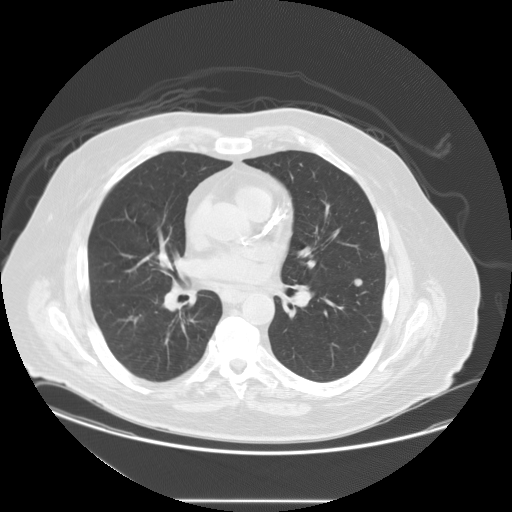
Axial chest CT slice 77 of 133 (counted from the lowest slice); tube voltage 120 kVp, convolution kernel STANDARD; slices 2.50 mm thick, image width 440 mm.
Pulmonary nodule, outlined by all four readers. Box on this slice left=353, top=278, right=363, bottom=287, the union of the readers' outlines on this slice; longest diameter on this slice 8.5 mm on average over the four outlines (7.7–9.3 mm). Ratings, by the readers' most common answer with dissent counted, for the whole nodule: texture 5/5 (solid), all four readers agreeing; margin 5/5 (circumscribed), all four readers agreeing; most readers (three of four) put sphericity at 5/5 (round), others 4/5 (one); calcification absent from all four readers; internal structure soft tissue, all four readers agreeing; subtlety 4/5 by two of four readers; the rest gave 3/5 (one), 5/5 (one); malignancy likelihood 3/5 by three of four readers; the rest gave 2/5 (one). Scale key (1–5): texture non-solid→solid, margin indistinct→circumscribed, sphericity linear→round, subtlety extremely subtle→obvious, malignancy likelihood highly unlikely→highly suspicious of cancer. Box edges are in pixels from the top-left corner of the image.